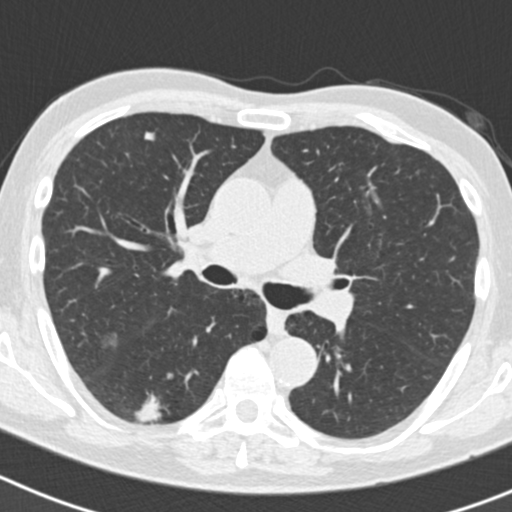
Axial chest CT slice 116 of 186 (counted from the lowest slice); 2.00 mm thick, image width 300 mm. Two pulmonary nodules are outlined on this slice; from the image's left to its right: (1) Pulmonary nodule outlined by three of the four readers; box left=142, top=131, right=155, bottom=142 (the union of the readers' outlines on this slice); the three outlines give a longest diameter on this slice between 7.6 and 8.7 mm. Ratings across the readers, for the whole nodule: texture from 4/5 to 5/5 (solid) across the three readers; margin from 4/5 to 5/5 (circumscribed) across the three readers; sphericity from 3/5 (ovoid) to 4/5 across the three readers; calcification absent, all three readers agreeing; internal structure soft tissue from all three readers; subtlety from 2/5 to 4/5 across the three readers; malignancy likelihood 2–3/5 (the readers disagree). (2) Pulmonary nodule at left=134, top=389, right=164, bottom=423 (box = the union of the readers' outlines on this slice), outlined by three of the four readers; median longest diameter on this slice 17.3 mm (readers' outlines 17.3–20.6 mm). Median ratings and the readers' spread, for the whole nodule: texture 4/5 at the median of three readers, spread 4/5 to 5/5 (solid); margin 3/5 at the median of three readers, spread 3/5 to 4/5; median sphericity 3/5 (ovoid) (readers ranged 2/5 to 4/5); calcification absent from all three readers; internal structure soft tissue from all three readers; median subtlety 5/5 (readers ranged 4–5); median malignancy likelihood 5/5 (readers ranged 3–5). Scale key (1–5): texture non-solid→solid, margin indistinct→circumscribed, sphericity linear→round, subtlety extremely subtle→obvious, malignancy likelihood highly unlikely→highly suspicious of cancer. Box edges are in pixels from the top-left corner of the image.
Scan settings: 120 kVp, B30f reconstruction kernel.